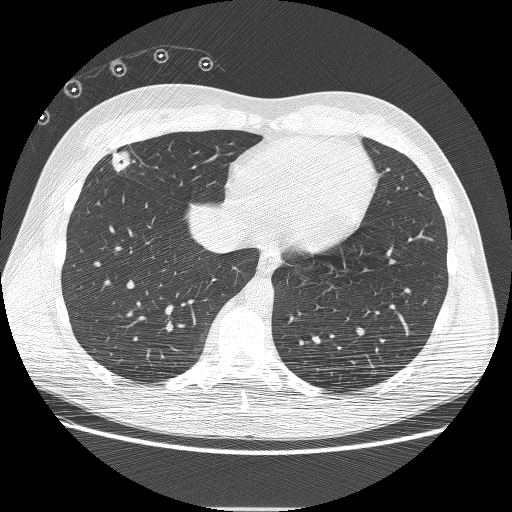
Slice 64/230 of a chest CT, counting up from the lowest; image width 375 mm, slice thickness 1.25 mm. Pulmonary nodule, outlined by all four readers. Box on this slice left=111, top=150, right=135, bottom=173, the union of the readers' outlines on this slice; median longest diameter on this slice 17.5 mm (readers' outlines 16.2–18.7 mm). Ratings, median across the readers with their spread, for the whole nodule: texture 5/5 (solid) from all four readers; median margin 4.5/5 (readers ranged 3/5 to 5/5 (circumscribed)); sphericity 3.5/5 at the median of four readers, spread 3/5 (ovoid) to 4/5; calcification absent from all four readers; internal structure soft tissue, all four readers agreeing; subtlety 5/5, all four readers agreeing; malignancy likelihood 5/5 at the median of four readers, spread 4–5. Scale key (1–5): texture non-solid→solid, margin indistinct→circumscribed, sphericity linear→round, subtlety extremely subtle→obvious, malignancy likelihood highly unlikely→highly suspicious of cancer. Box edges are in pixels from the top-left corner of the image.
Acquired at 120 kVp and reconstructed with the BONE kernel.